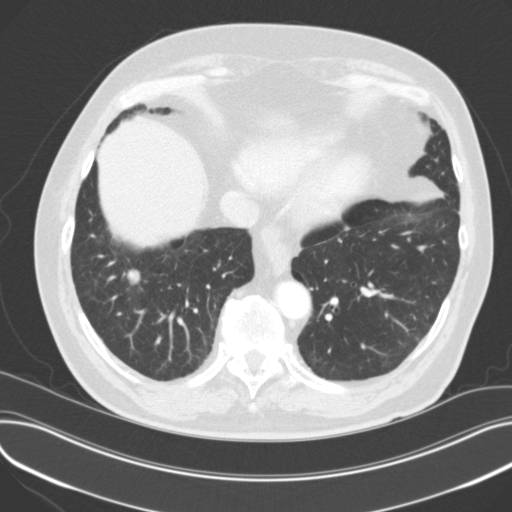
One axial slice (46 of 129, counting up from the lowest) of a chest CT acquired at 120 kVp with the B31f kernel; the image is 374 mm wide and the slice is 3.00 mm thick.
Pulmonary nodule outlined by all four readers; box left=127, top=268, right=141, bottom=285 (the union of the readers' outlines on this slice); median longest diameter on this slice 11.4 mm (readers' outlines 11.3–12.9 mm). Median ratings and the readers' spread, for the whole nodule: texture 5/5 (solid) from all four readers; median margin 5/5 (circumscribed) (readers ranged 4/5 to 5/5 (circumscribed)); sphericity 5/5 (round), all four readers agreeing; calcification absent from all four readers; internal structure soft tissue, all four readers agreeing; subtlety 4.5/5 at the median of four readers, spread 3–5; malignancy likelihood 3.5/5 at the median of four readers, spread 2–5. Scale key (1–5): texture non-solid→solid, margin indistinct→circumscribed, sphericity linear→round, subtlety extremely subtle→obvious, malignancy likelihood highly unlikely→highly suspicious of cancer. Box edges are in pixels from the top-left corner of the image.